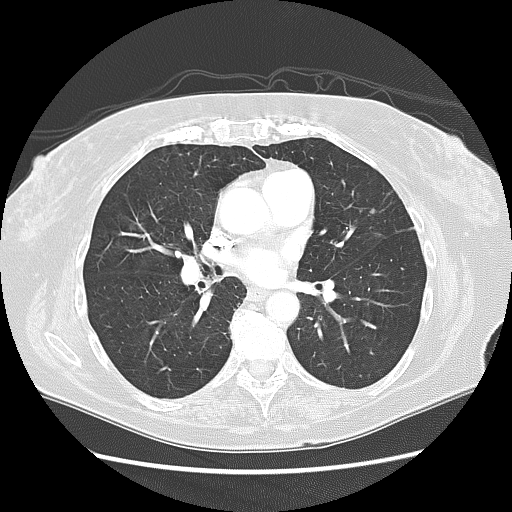
One axial slice (58 of 125, counting up from the lowest) of a chest CT acquired at 120 kVp with the LUNG kernel; the image is 360 mm wide and the slice is 2.50 mm thick.
Pulmonary nodule outlined by one of the four readers; box left=369, top=208, right=375, bottom=213 (that reader's outline on this slice); longest diameter on this slice 5.1 mm. That reader's ratings, for the whole nodule: texture 3/5 (part-solid); margin 4/5; sphericity 2/5; calcification absent; internal structure soft tissue; subtlety 1/5; malignancy likelihood 3/5. Scale key (1–5): texture non-solid→solid, margin indistinct→circumscribed, sphericity linear→round, subtlety extremely subtle→obvious, malignancy likelihood highly unlikely→highly suspicious of cancer. Box edges are in pixels from the top-left corner of the image.